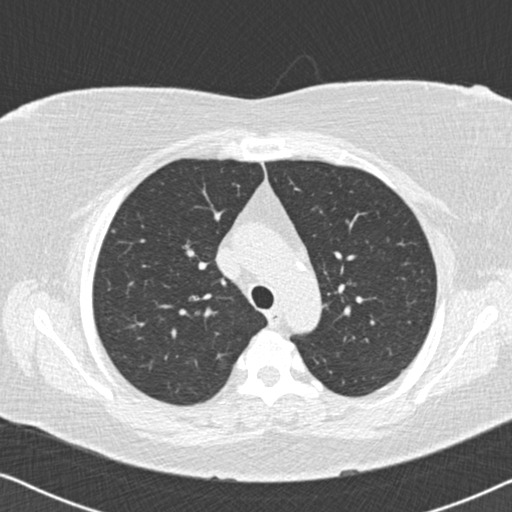
Axial chest CT slice 139 of 177 (counted from the lowest slice); tube voltage 120 kVp, convolution kernel B30f; slices 2.00 mm thick, image width 329 mm.
Pulmonary nodule outlined by one of the four readers; box left=111, top=229, right=115, bottom=233 (that reader's outline on this slice); longest diameter on this slice 3.6 mm. That reader's ratings, for the whole nodule: texture 5/5 (solid); margin 5/5 (circumscribed); sphericity 5/5 (round); calcification absent; internal structure soft tissue; subtlety 3/5; malignancy likelihood 2/5. Scale key (1–5): texture non-solid→solid, margin indistinct→circumscribed, sphericity linear→round, subtlety extremely subtle→obvious, malignancy likelihood highly unlikely→highly suspicious of cancer. Box edges are in pixels from the top-left corner of the image.